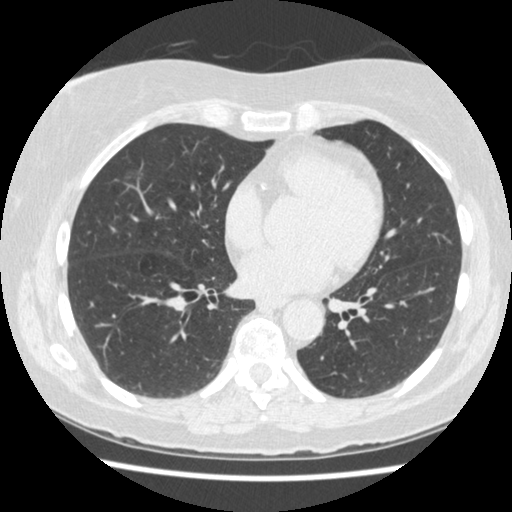
Axial slice 207 of 474 of a chest CT (slice 1 is the lowest), reconstructed with the STANDARD kernel at 120 kVp; 1.25 mm slice thickness and 320 mm image width.
Pulmonary nodule at left=122, top=166, right=137, bottom=182 (box = the one reader's outline on this slice), outlined by all four readers, one of them on this slice; longest diameter on this slice 10.4 mm. Median ratings and the readers' spread, for the whole nodule: texture 3/5 (part-solid) at the median of four readers, spread 2/5 to 3/5 (part-solid); margin 3/5 at the median of four readers, spread 1/5 (indistinct) to 3/5; sphericity 3.5/5 at the median of four readers, spread 2/5 to 5/5 (round); calcification absent from all four readers; internal structure soft tissue from all four readers; median subtlety 4.5/5 (readers ranged 3–5); median malignancy likelihood 5/5 (readers ranged 3–5). Scale key (1–5): texture non-solid→solid, margin indistinct→circumscribed, sphericity linear→round, subtlety extremely subtle→obvious, malignancy likelihood highly unlikely→highly suspicious of cancer. Box edges are in pixels from the top-left corner of the image.